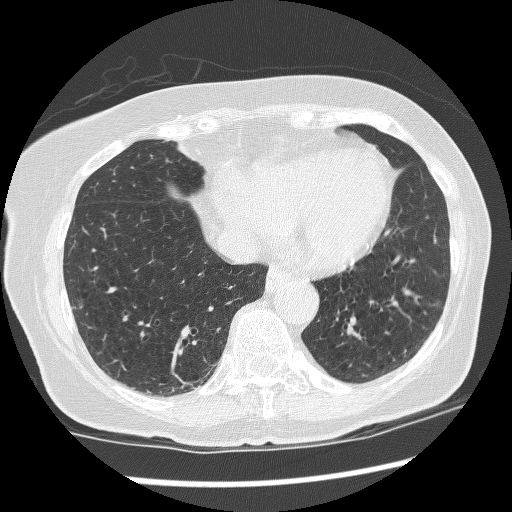
Axial chest CT slice 91 of 247 (counted from the lowest slice); tube voltage 120 kVp, convolution kernel BONE; slices 1.25 mm thick, image width 329 mm.
Pulmonary nodule outlined by all four readers, two of them on this slice; box left=79, top=304, right=83, bottom=308 (the union of the readers' outlines on this slice); the two outlines give a longest diameter on this slice between 1.8 and 3.2 mm. Ratings across the readers, for the whole nodule: texture 5/5 (solid), all four readers agreeing; margin from 4/5 to 5/5 (circumscribed) across the four readers; sphericity from 4/5 to 5/5 (round) across the four readers; calcification absent, all four readers agreeing; internal structure soft tissue from all four readers; subtlety 2–5/5 (the readers disagree); malignancy likelihood 3/5, all four readers agreeing. Scale key (1–5): texture non-solid→solid, margin indistinct→circumscribed, sphericity linear→round, subtlety extremely subtle→obvious, malignancy likelihood highly unlikely→highly suspicious of cancer. Box edges are in pixels from the top-left corner of the image.